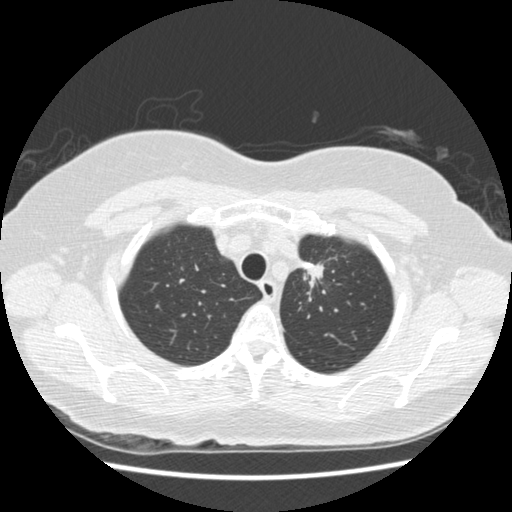
Axial slice 364 of 445 of a chest CT (slice 1 is the lowest), reconstructed with the STANDARD kernel at 120 kVp; 1.25 mm slice thickness and 330 mm image width.
Pulmonary nodule at left=301, top=262, right=323, bottom=287 (box = that reader's outline on this slice), outlined by one of the four readers; longest diameter on this slice 17.6 mm. That reader's ratings, for the whole nodule: texture 5/5 (solid); margin 2/5; sphericity 2/5; calcification absent; internal structure soft tissue; subtlety 5/5; malignancy likelihood 4/5. Scale key (1–5): texture non-solid→solid, margin indistinct→circumscribed, sphericity linear→round, subtlety extremely subtle→obvious, malignancy likelihood highly unlikely→highly suspicious of cancer. Box edges are in pixels from the top-left corner of the image.